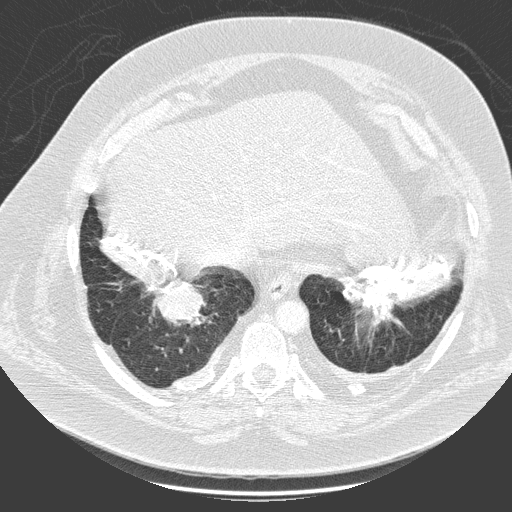
Axial chest CT slice 54 of 280 (counted from the lowest slice); 1.00 mm thick, image width 410 mm. Pulmonary nodule, outlined by one of the four readers. Box on this slice left=154, top=284, right=205, bottom=325, that reader's outline on this slice; longest diameter on this slice 41.0 mm. Ratings by that reader, for the whole nodule: texture 5/5 (solid); margin 4/5; sphericity 5/5 (round); calcification non-central calcification; internal structure soft tissue; subtlety 5/5; malignancy likelihood 5/5. Scale key (1–5): texture non-solid→solid, margin indistinct→circumscribed, sphericity linear→round, subtlety extremely subtle→obvious, malignancy likelihood highly unlikely→highly suspicious of cancer. Box edges are in pixels from the top-left corner of the image.
Acquired at 140 kVp and reconstructed with the D kernel.